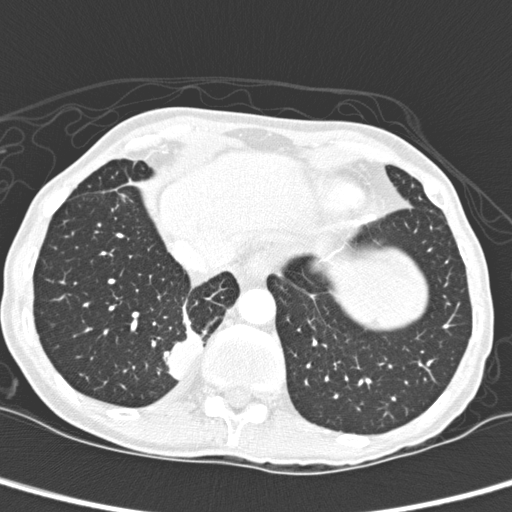
This is axial slice 55 of 280 (slice 1 is the lowest) of a chest CT; the image is 289 mm wide and the slice is 1.00 mm thick. Pulmonary nodule at left=166, top=327, right=203, bottom=380 (box = the union of the readers' outlines on this slice), outlined by two of the four readers; longest diameter on this slice 29.7–30.4 mm across the two outlines. Ratings across the readers, for the whole nodule: texture 5/5 (solid) from both readers; margin 4/5, both readers agreeing; sphericity 3/5 (ovoid), both readers agreeing; calcification absent, both readers agreeing; internal structure soft tissue from both readers; subtlety 5/5, both readers agreeing; malignancy likelihood rated between 2 and 3 out of 5 by the two readers. Scale key (1–5): texture non-solid→solid, margin indistinct→circumscribed, sphericity linear→round, subtlety extremely subtle→obvious, malignancy likelihood highly unlikely→highly suspicious of cancer. Box edges are in pixels from the top-left corner of the image.
Acquired at 120 kVp and reconstructed with the D kernel.